Axial slice 82 of 133 of a chest CT (slice 1 is the lowest), reconstructed with the STANDARD kernel at 140 kVp; 2.50 mm slice thickness and 400 mm image width.
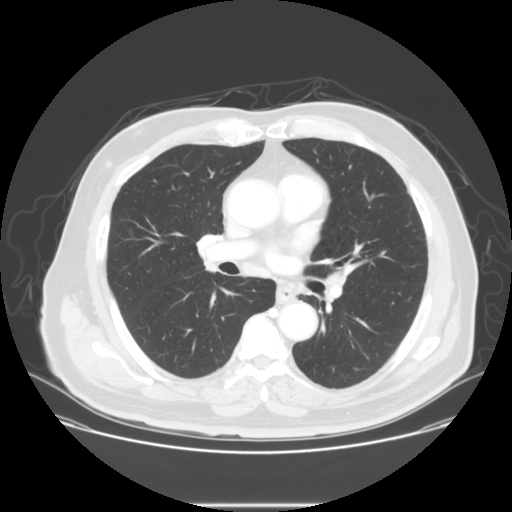
The readers outlined no nodule of 3 mm or more on this slice.